Axial chest CT slice 75 of 108 (counted from the lowest slice); tube voltage 130 kVp, convolution kernel B31s; slices 3.00 mm thick, image width 322 mm.
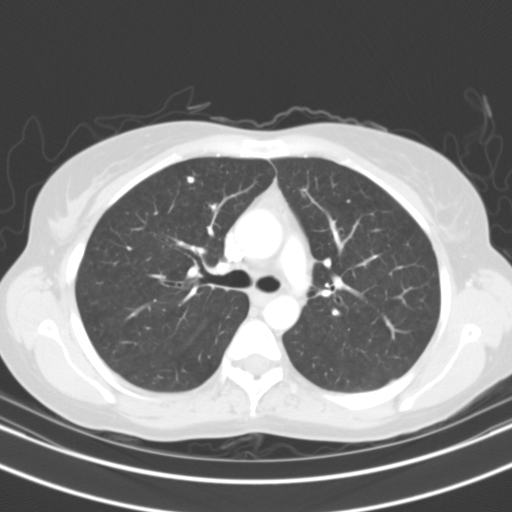
Pulmonary nodule at left=187, top=176, right=195, bottom=184 (box = the union of the readers' outlines on this slice), outlined by three of the four readers; the three outlines give a longest diameter on this slice between 4.9 and 5.6 mm. Ratings across the readers, for the whole nodule: texture 5/5 (solid), all three readers agreeing; margin from 4/5 to 5/5 (circumscribed) across the three readers; sphericity from 3/5 (ovoid) to 5/5 (round) across the three readers; calcification solid calcification, all three readers agreeing; internal structure soft tissue from all three readers; subtlety rated between 3 and 5 out of 5 by the three readers; malignancy likelihood 1/5 from all three readers. Scale key (1–5): texture non-solid→solid, margin indistinct→circumscribed, sphericity linear→round, subtlety extremely subtle→obvious, malignancy likelihood highly unlikely→highly suspicious of cancer. Box edges are in pixels from the top-left corner of the image.